Axial chest CT slice 112 of 133 (counted from the lowest slice); tube voltage 140 kVp, convolution kernel STANDARD; slices 2.50 mm thick, image width 400 mm.
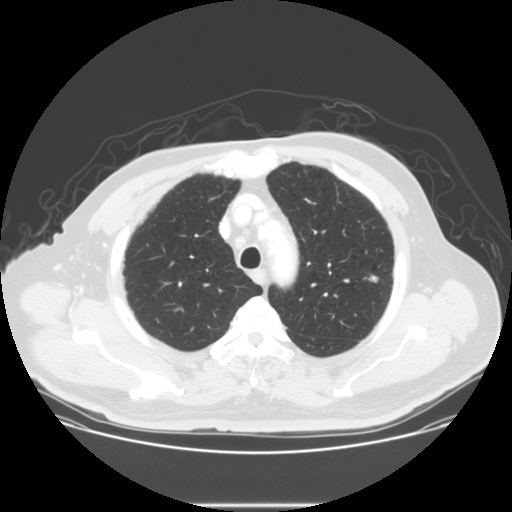
Pulmonary nodule, outlined by all four readers. Box on this slice left=369, top=273, right=380, bottom=283, the union of the readers' outlines on this slice; longest diameter on this slice 4.2–10.2 mm across the four outlines. Ratings across the readers, for the whole nodule: texture 5/5 (solid), all four readers agreeing; margin from 4/5 to 5/5 (circumscribed) across the four readers; sphericity from 4/5 to 5/5 (round) across the four readers; calcification: solid calcification (three), central calcification (one); internal structure soft tissue from all four readers; subtlety 4–5/5 (the readers disagree); malignancy likelihood 1/5, all four readers agreeing. Scale key (1–5): texture non-solid→solid, margin indistinct→circumscribed, sphericity linear→round, subtlety extremely subtle→obvious, malignancy likelihood highly unlikely→highly suspicious of cancer. Box edges are in pixels from the top-left corner of the image.